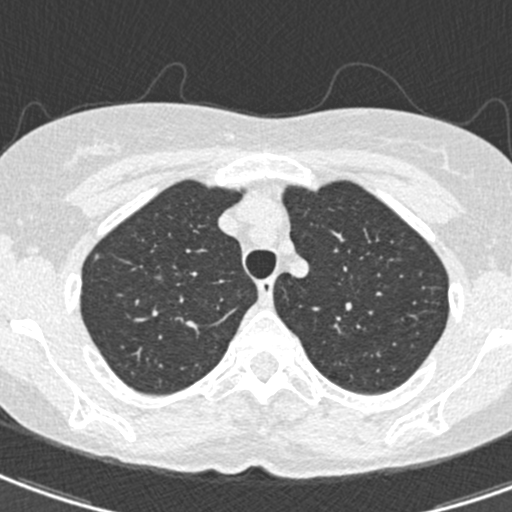
Axial chest CT slice 347 of 425 (counted from the lowest slice); tube voltage 120 kVp, convolution kernel B30f; slices 0.75 mm thick, image width 276 mm.
Pulmonary nodule outlined by one of the four readers; box left=95, top=254, right=100, bottom=260 (that reader's outline on this slice); longest diameter on this slice 3.6 mm. That reader's ratings, for the whole nodule: texture 5/5 (solid); margin 3/5; sphericity 3/5 (ovoid); calcification absent; internal structure soft tissue; subtlety 2/5; malignancy likelihood 2/5. Scale key (1–5): texture non-solid→solid, margin indistinct→circumscribed, sphericity linear→round, subtlety extremely subtle→obvious, malignancy likelihood highly unlikely→highly suspicious of cancer. Box edges are in pixels from the top-left corner of the image.